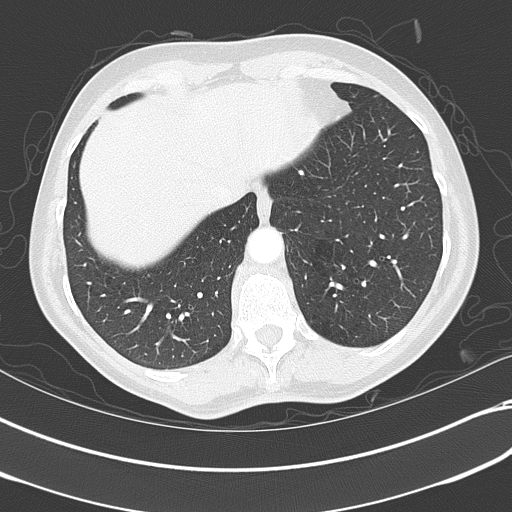
Axial chest CT slice 117 of 351 (counted from the lowest slice); tube voltage 120 kVp, convolution kernel B70f; slices 2.00 mm thick, image width 329 mm.
Pulmonary nodule at left=298, top=170, right=305, bottom=175 (box = the union of the readers' outlines on this slice), outlined by two of the four readers; the two outlines give a longest diameter on this slice between 4.6 and 5.0 mm. Ratings across the readers, for the whole nodule: texture 5/5 (solid), both readers agreeing; margin from 4/5 to 5/5 (circumscribed) across the two readers; sphericity from 4/5 to 5/5 (round) across the two readers; calcification split among the readers: solid calcification (one), absent (one); internal structure soft tissue, both readers agreeing; subtlety 4–5/5 (the readers disagree); malignancy likelihood from 1/5 to 2/5 across the two readers. Scale key (1–5): texture non-solid→solid, margin indistinct→circumscribed, sphericity linear→round, subtlety extremely subtle→obvious, malignancy likelihood highly unlikely→highly suspicious of cancer. Box edges are in pixels from the top-left corner of the image.